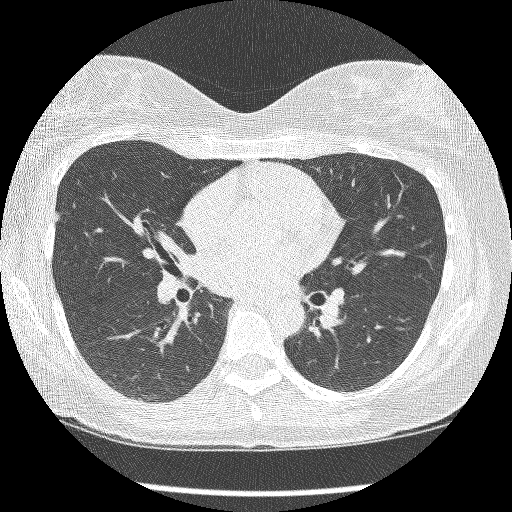
Axial slice 150 of 260 of a chest CT (slice 1 is the lowest), reconstructed with the BONE kernel at 120 kVp; 1.25 mm slice thickness and 315 mm image width.
Pulmonary nodule outlined by all four readers; box left=55, top=212, right=60, bottom=222 (the union of the readers' outlines on this slice); the four outlines give a longest diameter on this slice between 5.1 and 6.4 mm. Ratings across the readers, for the whole nodule: texture from 4/5 to 5/5 (solid) across the four readers; margin from 4/5 to 5/5 (circumscribed) across the four readers; sphericity from 3/5 (ovoid) to 4/5 across the four readers; calcification absent, all four readers agreeing; internal structure soft tissue from all four readers; subtlety 2–5/5 (the readers disagree); malignancy likelihood rated between 2 and 4 out of 5 by the four readers. Scale key (1–5): texture non-solid→solid, margin indistinct→circumscribed, sphericity linear→round, subtlety extremely subtle→obvious, malignancy likelihood highly unlikely→highly suspicious of cancer. Box edges are in pixels from the top-left corner of the image.